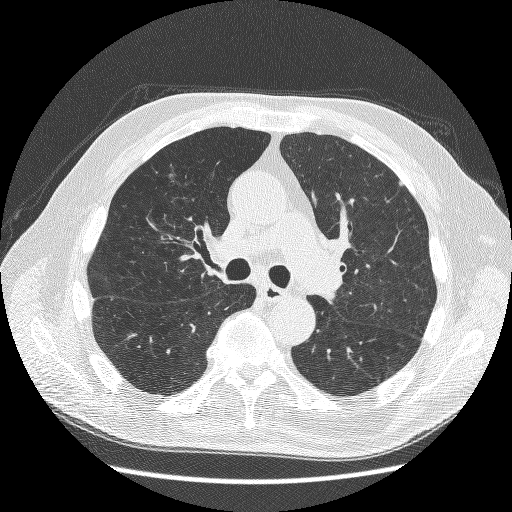
Slice 152/241 of a chest CT, counting up from the lowest; image width 360 mm, slice thickness 1.25 mm. Pulmonary nodule outlined by one of the four readers; box left=399, top=180, right=404, bottom=186 (that reader's outline on this slice); longest diameter on this slice 5.5 mm. That reader's ratings, for the whole nodule: texture 5/5 (solid); margin 4/5; sphericity 5/5 (round); calcification absent; internal structure soft tissue; subtlety 2/5; malignancy likelihood 1/5. Scale key (1–5): texture non-solid→solid, margin indistinct→circumscribed, sphericity linear→round, subtlety extremely subtle→obvious, malignancy likelihood highly unlikely→highly suspicious of cancer. Box edges are in pixels from the top-left corner of the image.
Tube voltage 120 kVp; convolution kernel BONE.